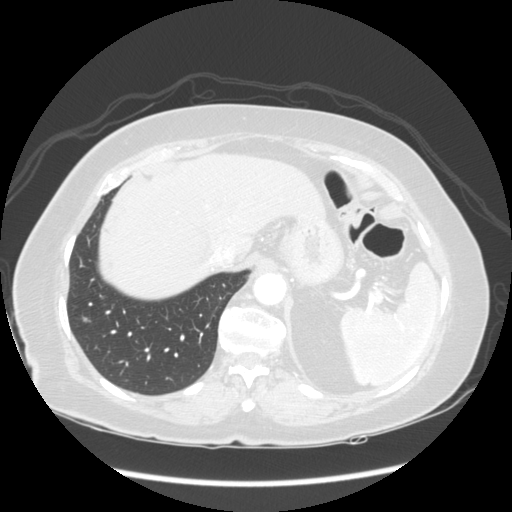
Slice 50/141 of a chest CT, counting up from the lowest; image width 360 mm, slice thickness 2.50 mm. Pulmonary nodule at left=82, top=316, right=91, bottom=323 (box = that reader's outline on this slice), outlined by one of the four readers; longest diameter on this slice 7.0 mm. That reader's ratings, for the whole nodule: texture 2/5; margin 2/5; sphericity 3/5 (ovoid); calcification absent; internal structure soft tissue; subtlety 4/5; malignancy likelihood 3/5. Scale key (1–5): texture non-solid→solid, margin indistinct→circumscribed, sphericity linear→round, subtlety extremely subtle→obvious, malignancy likelihood highly unlikely→highly suspicious of cancer. Box edges are in pixels from the top-left corner of the image.
Tube voltage 120 kVp; convolution kernel STANDARD.